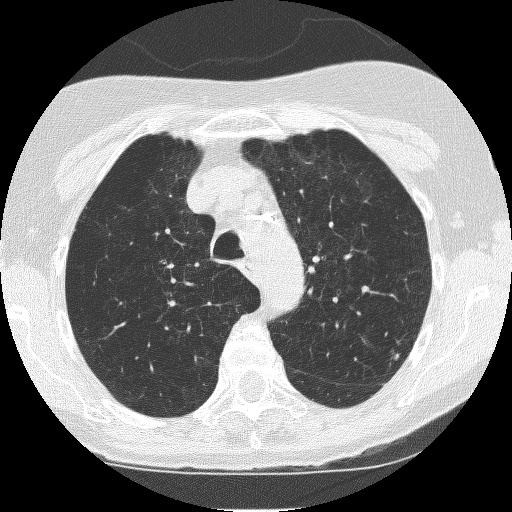
Chest CT, axial plane, 120 kVp, kernel BONE. Slice 181/235 from the bottom of the scan; thickness 1.25 mm; image width 275 mm.
Pulmonary nodule, outlined by all four readers, three of them on this slice. Box on this slice left=394, top=354, right=399, bottom=360, the union of the readers' outlines on this slice; median longest diameter on this slice 3.6 mm (readers' outlines 3.4–3.9 mm). Median ratings and the readers' spread, for the whole nodule: texture 4.5/5 at the median of four readers, spread 4/5 to 5/5 (solid); margin 4/5 at the median of four readers, spread 3/5 to 5/5 (circumscribed); sphericity 3.5/5 at the median of four readers, spread 3/5 (ovoid) to 4/5; calcification absent from all four readers; internal structure soft tissue from all four readers; subtlety 4/5 at the median of four readers, spread 4–5; malignancy likelihood 3/5 at the median of four readers, spread 3–4. Scale key (1–5): texture non-solid→solid, margin indistinct→circumscribed, sphericity linear→round, subtlety extremely subtle→obvious, malignancy likelihood highly unlikely→highly suspicious of cancer. Box edges are in pixels from the top-left corner of the image.